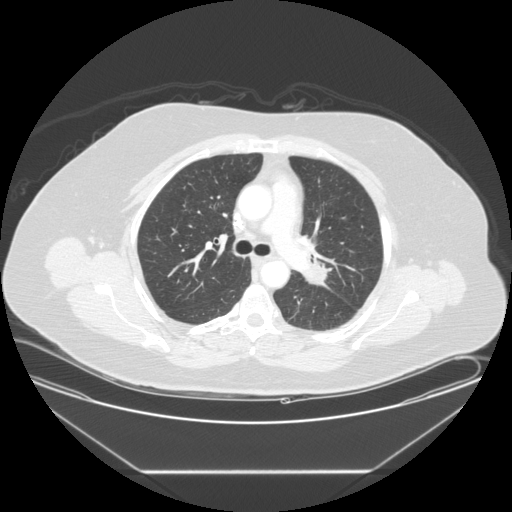
Axial chest CT slice 156 of 225 (counted from the lowest slice); tube voltage 120 kVp, convolution kernel STANDARD; slices 1.25 mm thick, image width 424 mm.
Pulmonary nodule, outlined by one of the four readers. Box on this slice left=303, top=261, right=327, bottom=283, that reader's outline on this slice; longest diameter on this slice 21.2 mm. That reader's ratings, for the whole nodule: texture 5/5 (solid); margin 2/5; sphericity 3/5 (ovoid); calcification absent; internal structure soft tissue; subtlety 5/5; malignancy likelihood 5/5. Scale key (1–5): texture non-solid→solid, margin indistinct→circumscribed, sphericity linear→round, subtlety extremely subtle→obvious, malignancy likelihood highly unlikely→highly suspicious of cancer. Box edges are in pixels from the top-left corner of the image.